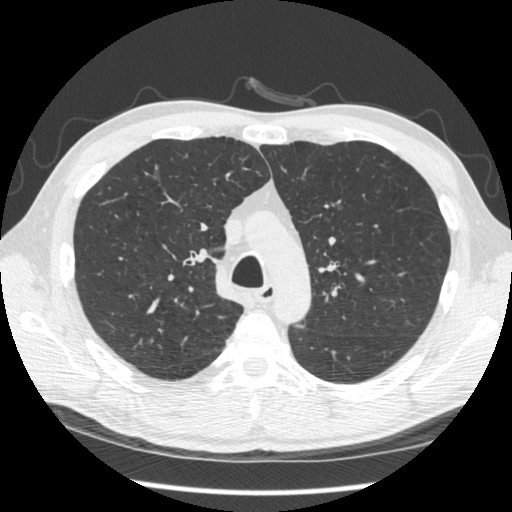
Axial slice 340 of 506 of a chest CT (slice 1 is the lowest), reconstructed with the STANDARD kernel at 120 kVp; 1.25 mm slice thickness and 340 mm image width.
The readers outlined no nodule of 3 mm or more on this slice.